Chest CT, axial plane, 120 kVp, kernel STANDARD. Slice 84/139 from the bottom of the scan; thickness 2.50 mm; image width 460 mm.
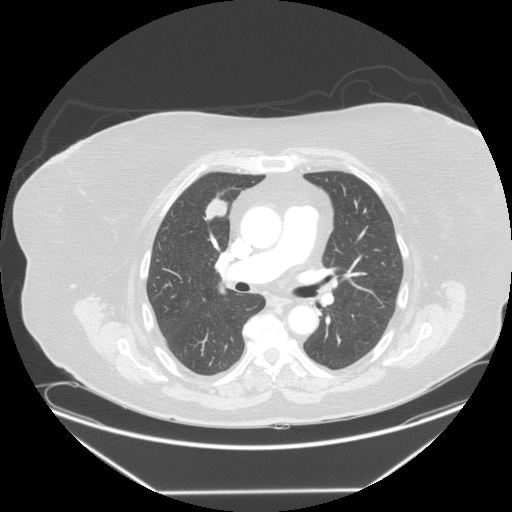
Pulmonary nodule outlined by three of the four readers; box left=205, top=198, right=228, bottom=220 (the union of the readers' outlines on this slice); longest diameter on this slice 23.0–23.7 mm across the three outlines. Ratings across the readers, for the whole nodule: texture 5/5 (solid) from all three readers; margin from 4/5 to 5/5 (circumscribed) across the three readers; sphericity from 3/5 (ovoid) to 5/5 (round) across the three readers; calcification absent from all three readers; internal structure soft tissue, all three readers agreeing; subtlety 5/5, all three readers agreeing; malignancy likelihood 3–5/5 (the readers disagree). Scale key (1–5): texture non-solid→solid, margin indistinct→circumscribed, sphericity linear→round, subtlety extremely subtle→obvious, malignancy likelihood highly unlikely→highly suspicious of cancer. Box edges are in pixels from the top-left corner of the image.